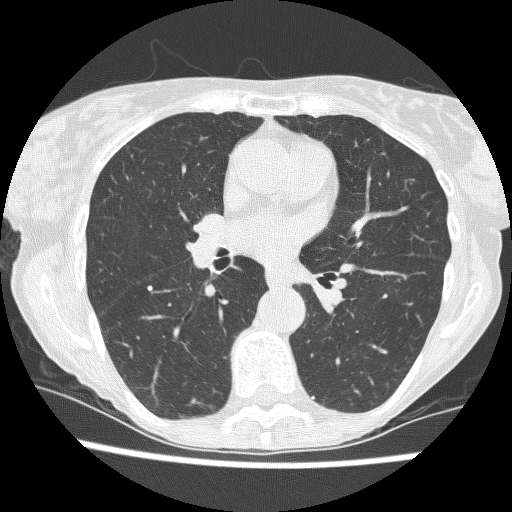
One axial slice (130 of 240, counting up from the lowest) of a chest CT acquired at 120 kVp with the BONE kernel; the image is 290 mm wide and the slice is 1.25 mm thick.
Pulmonary nodule at left=147, top=286, right=153, bottom=291 (box = that reader's outline on this slice), outlined by one of the four readers; longest diameter on this slice 3.6 mm. That reader's ratings, for the whole nodule: texture 5/5 (solid); margin 5/5 (circumscribed); sphericity 5/5 (round); calcification solid calcification; internal structure soft tissue; subtlety 2/5; malignancy likelihood 1/5. Scale key (1–5): texture non-solid→solid, margin indistinct→circumscribed, sphericity linear→round, subtlety extremely subtle→obvious, malignancy likelihood highly unlikely→highly suspicious of cancer. Box edges are in pixels from the top-left corner of the image.